One axial slice (66 of 115, counting up from the lowest) of a chest CT acquired at 135 kVp with the FC01 kernel; the image is 373 mm wide and the slice is 3.00 mm thick.
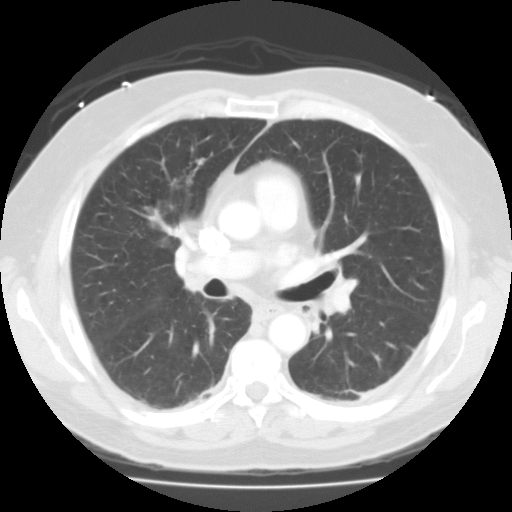
Pulmonary nodule, outlined by one of the four readers. Box on this slice left=196, top=159, right=205, bottom=166, that reader's outline on this slice; longest diameter on this slice 7.3 mm. Ratings by that reader, for the whole nodule: texture 5/5 (solid); margin 4/5; sphericity 4/5; calcification absent; internal structure soft tissue; subtlety 5/5; malignancy likelihood 1/5. Scale key (1–5): texture non-solid→solid, margin indistinct→circumscribed, sphericity linear→round, subtlety extremely subtle→obvious, malignancy likelihood highly unlikely→highly suspicious of cancer. Box edges are in pixels from the top-left corner of the image.